Axial chest CT slice 93 of 290 (counted from the lowest slice); tube voltage 120 kVp, convolution kernel B; slices 2.00 mm thick, image width 327 mm.
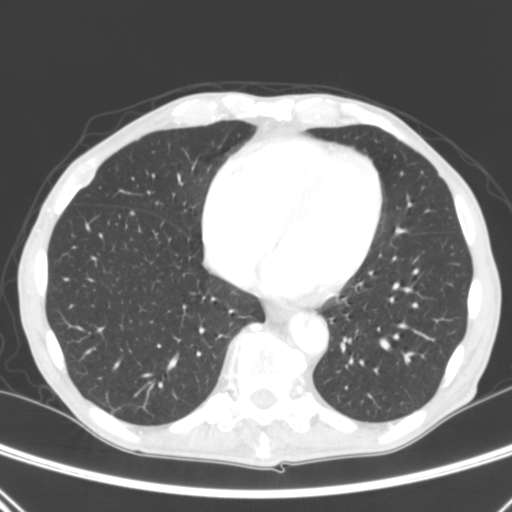
Pulmonary nodule outlined by one of the four readers; box left=130, top=210, right=135, bottom=216 (that reader's outline on this slice); longest diameter on this slice 4.1 mm. Ratings by that reader, for the whole nodule: texture 5/5 (solid); margin 5/5 (circumscribed); sphericity 5/5 (round); calcification absent; internal structure soft tissue; subtlety 5/5; malignancy likelihood 3/5. Scale key (1–5): texture non-solid→solid, margin indistinct→circumscribed, sphericity linear→round, subtlety extremely subtle→obvious, malignancy likelihood highly unlikely→highly suspicious of cancer. Box edges are in pixels from the top-left corner of the image.